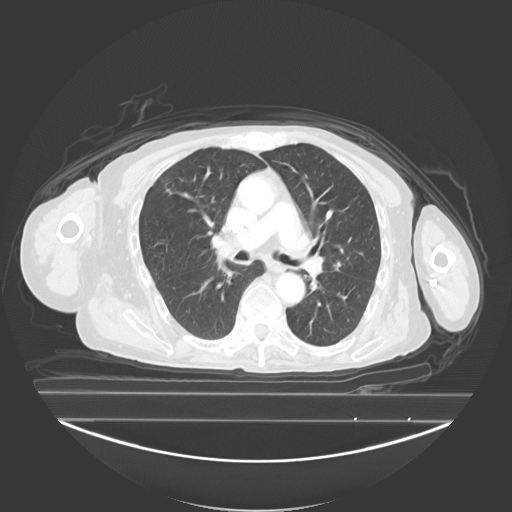
Chest CT, axial plane, 130 kVp, kernel B40s. Slice 152/278 from the bottom of the scan; thickness 3.00 mm; image width 500 mm.
Pulmonary nodule outlined by three of the four readers; box left=334, top=261, right=341, bottom=270 (the union of the readers' outlines on this slice); longest diameter on this slice 6.6–8.1 mm across the three outlines. The readers' ratings, as ranges where they differ, for the whole nodule: texture from 4/5 to 5/5 (solid) across the three readers; margin 4/5 from all three readers; sphericity from 4/5 to 5/5 (round) across the three readers; calcification absent, all three readers agreeing; internal structure soft tissue from all three readers; subtlety 3–5/5 (the readers disagree); malignancy likelihood rated between 2 and 4 out of 5 by the three readers. Scale key (1–5): texture non-solid→solid, margin indistinct→circumscribed, sphericity linear→round, subtlety extremely subtle→obvious, malignancy likelihood highly unlikely→highly suspicious of cancer. Box edges are in pixels from the top-left corner of the image.